Chest CT, axial plane, 120 kVp, kernel B70f. Slice 149/368 from the bottom of the scan; thickness 2.00 mm; image width 319 mm.
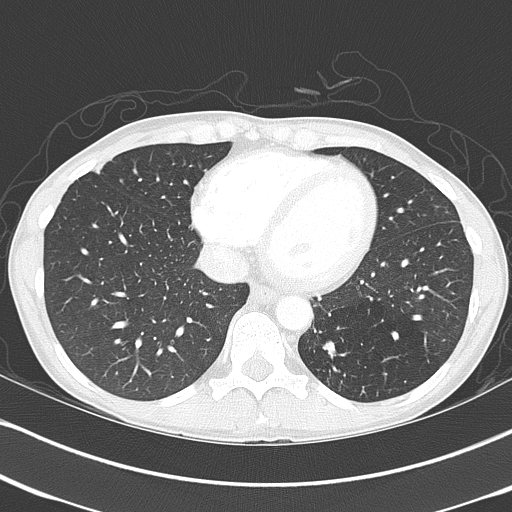
Pulmonary nodule at left=94, top=162, right=104, bottom=174 (box = the one reader's outline on this slice), outlined by all four readers, one of them on this slice; longest diameter on this slice 9.3 mm. The readers' prevailing ratings and who disagreed, for the whole nodule: texture 5/5 (solid) from all four readers; margin 4/5 by two of four readers; the rest gave 2/5 (one), 5/5 (circumscribed) (one); most readers (three of four) put sphericity at 3/5 (ovoid), others 2/5 (one); calcification split among the readers: laminated calcification (one), absent (one), popcorn calcification (one), non-central calcification (one); internal structure soft tissue, all four readers agreeing; subtlety 5/5, all four readers agreeing; malignancy likelihood split among the readers: 1/5 (one), 2/5 (one), 4/5 (one), 5/5 (one). Scale key (1–5): texture non-solid→solid, margin indistinct→circumscribed, sphericity linear→round, subtlety extremely subtle→obvious, malignancy likelihood highly unlikely→highly suspicious of cancer. Box edges are in pixels from the top-left corner of the image.